One axial slice (53 of 128, counting up from the lowest) of a chest CT acquired at 120 kVp with the STANDARD kernel; the image is 380 mm wide and the slice is 2.50 mm thick.
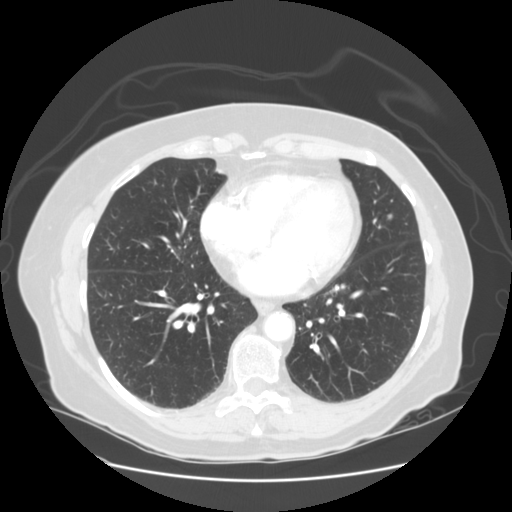
Pulmonary nodule at left=386, top=213, right=393, bottom=220 (box = the union of the readers' outlines on this slice), outlined by all four readers; longest diameter on this slice 5.5 mm on average over the four outlines (4.8–6.3 mm). The readers' prevailing ratings and who disagreed, for the whole nodule: texture 5/5 (solid) by three of four readers; the rest gave 3/5 (part-solid) (one); margin 5/5 (circumscribed) by two of four readers; the rest gave 2/5 (one), 4/5 (one); sphericity 5/5 (round) by two of four readers; the rest gave 3/5 (ovoid) (one), 4/5 (one); calcification absent from all four readers; internal structure soft tissue, all four readers agreeing; most readers (three of four) put subtlety at 3/5, others 4/5 (one); malignancy likelihood split among the readers: 2/5 (two), 3/5 (two). Scale key (1–5): texture non-solid→solid, margin indistinct→circumscribed, sphericity linear→round, subtlety extremely subtle→obvious, malignancy likelihood highly unlikely→highly suspicious of cancer. Box edges are in pixels from the top-left corner of the image.